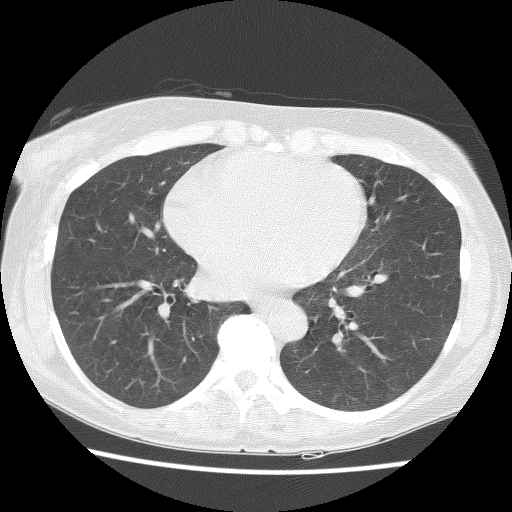
Axial chest CT slice 61 of 124 (counted from the lowest slice); tube voltage 140 kVp, convolution kernel BONE; slices 2.50 mm thick, image width 307 mm.
This slice carries no reader outline of a nodule 3 mm or larger.